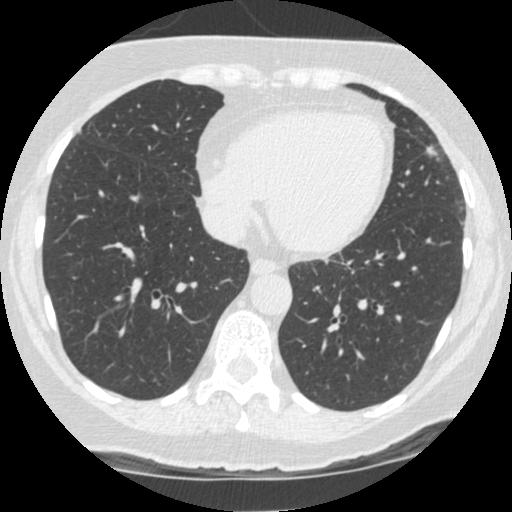
Axial slice 154 of 481 of a chest CT (slice 1 is the lowest), reconstructed with the STANDARD kernel at 120 kVp; 1.25 mm slice thickness and 300 mm image width.
Pulmonary nodule outlined by all four readers; box left=426, top=145, right=437, bottom=156 (the union of the readers' outlines on this slice); longest diameter on this slice 7.6 mm on average over the four outlines (7.2–8.0 mm). Ratings, by the readers' most common answer with dissent counted, for the whole nodule: texture 5/5 (solid) from all four readers; most readers (three of four) put margin at 5/5 (circumscribed), others 4/5 (one); sphericity 4/5 by three of four readers; the rest gave 5/5 (round) (one); calcification absent from all four readers; internal structure soft tissue from all four readers; subtlety 5/5 by three of four readers; the rest gave 4/5 (one); malignancy likelihood split among the readers: 2/5 (one), 3/5 (one), 4/5 (one), 5/5 (one). Scale key (1–5): texture non-solid→solid, margin indistinct→circumscribed, sphericity linear→round, subtlety extremely subtle→obvious, malignancy likelihood highly unlikely→highly suspicious of cancer. Box edges are in pixels from the top-left corner of the image.